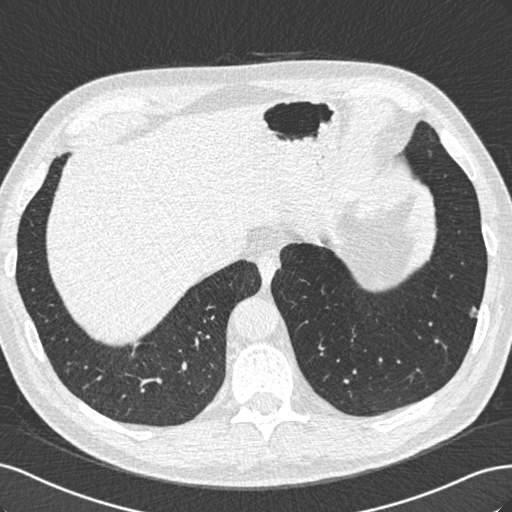
Slice 189/529 of a chest CT, counting up from the lowest; image width 360 mm, slice thickness 0.75 mm. Pulmonary nodule at left=469, top=306, right=478, bottom=318 (box = the union of the readers' outlines on this slice), outlined by three of the four readers; the three outlines give a longest diameter on this slice between 4.3 and 8.6 mm. Ratings across the readers, for the whole nodule: texture from 4/5 to 5/5 (solid) across the three readers; margin from 4/5 to 5/5 (circumscribed) across the three readers; sphericity 5/5 (round), all three readers agreeing; calcification absent, all three readers agreeing; internal structure soft tissue, all three readers agreeing; subtlety 3–5/5 (the readers disagree); malignancy likelihood rated between 2 and 4 out of 5 by the three readers. Scale key (1–5): texture non-solid→solid, margin indistinct→circumscribed, sphericity linear→round, subtlety extremely subtle→obvious, malignancy likelihood highly unlikely→highly suspicious of cancer. Box edges are in pixels from the top-left corner of the image.
Scan settings: 120 kVp, B30f reconstruction kernel.